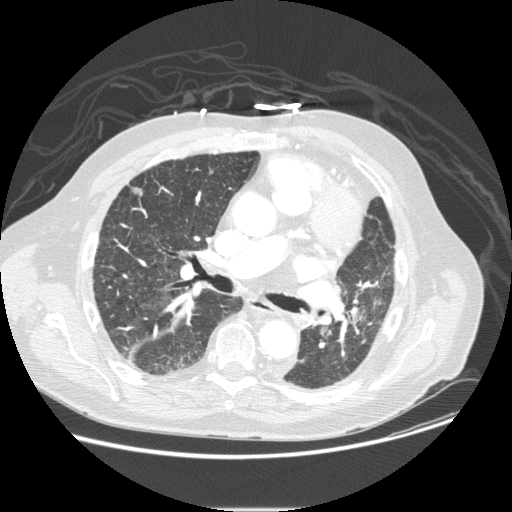
Axial chest CT slice 147 of 232 (counted from the lowest slice); tube voltage 120 kVp, convolution kernel STANDARD; slices 1.25 mm thick, image width 400 mm.
Pulmonary nodule outlined by all four readers; box left=131, top=186, right=143, bottom=197 (the union of the readers' outlines on this slice); median longest diameter on this slice 9.3 mm (readers' outlines 9.1–11.3 mm). Median ratings and the readers' spread, for the whole nodule: texture 4.5/5 at the median of four readers, spread 4/5 to 5/5 (solid); margin 4/5 at the median of four readers, spread 3/5 to 4/5; sphericity 3/5 (ovoid) at the median of four readers, spread 3/5 (ovoid) to 4/5; calcification absent, all four readers agreeing; internal structure soft tissue from all four readers; median subtlety 4.5/5 (readers ranged 4–5); malignancy likelihood 3.5/5 at the median of four readers, spread 2–4. Scale key (1–5): texture non-solid→solid, margin indistinct→circumscribed, sphericity linear→round, subtlety extremely subtle→obvious, malignancy likelihood highly unlikely→highly suspicious of cancer. Box edges are in pixels from the top-left corner of the image.